Chest CT, axial plane, 120 kVp, kernel BONE. Slice 127/260 from the bottom of the scan; thickness 1.25 mm; image width 315 mm.
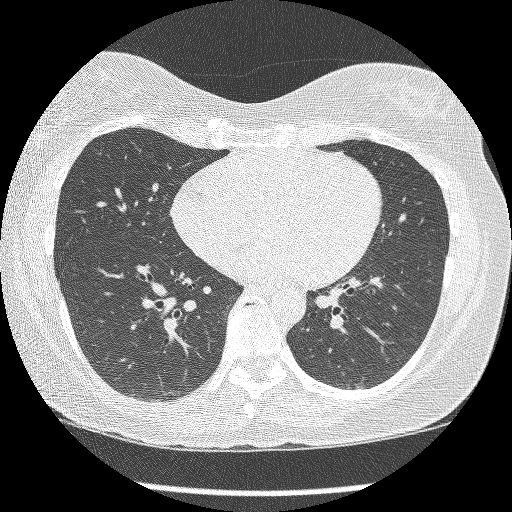
No nodule 3 mm or larger was outlined here by any reader.